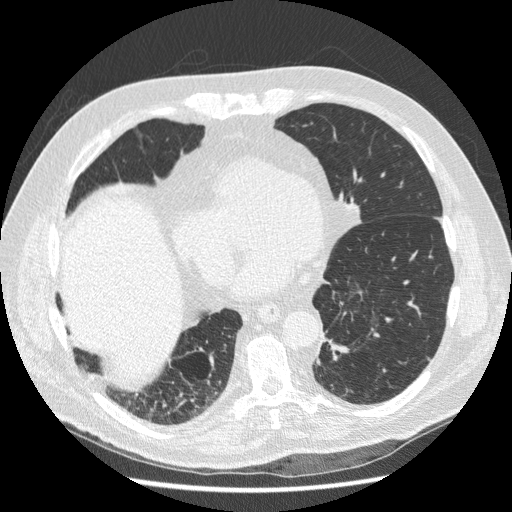
Chest CT, axial plane, 120 kVp, kernel STANDARD. Slice 73/216 from the bottom of the scan; thickness 1.25 mm; image width 360 mm.
Pulmonary nodule at left=426, top=357, right=430, bottom=361 (box = the union of the readers' outlines on this slice), outlined by two of the four readers; median longest diameter on this slice 3.1 mm (readers' outlines 3.1 mm). Median ratings and the readers' spread, for the whole nodule: texture 5/5 (solid) from both readers; margin 4/5 at the median of two readers, spread 3/5 to 5/5 (circumscribed); sphericity 4/5 at the median of two readers, spread 3/5 (ovoid) to 5/5 (round); calcification absent, both readers agreeing; internal structure soft tissue, both readers agreeing; median subtlety 3.5/5 (readers ranged 3–4); malignancy likelihood 2/5 from both readers. Scale key (1–5): texture non-solid→solid, margin indistinct→circumscribed, sphericity linear→round, subtlety extremely subtle→obvious, malignancy likelihood highly unlikely→highly suspicious of cancer. Box edges are in pixels from the top-left corner of the image.